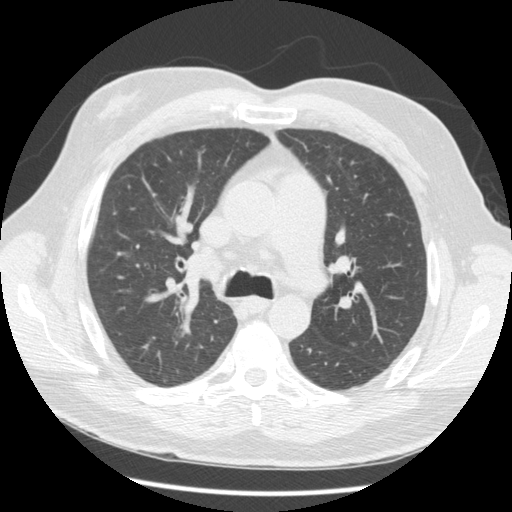
This is axial slice 113 of 163 (slice 1 is the lowest) of a chest CT; the image is 360 mm wide and the slice is 2.50 mm thick. Pulmonary nodule outlined by two of the four readers, one of them on this slice; box left=352, top=343, right=356, bottom=347 (the one reader's outline on this slice); longest diameter on this slice 3.1 mm. Ratings, median across the readers with their spread, for the whole nodule: texture 5/5 (solid) from both readers; margin 5/5 (circumscribed), both readers agreeing; median sphericity 4.5/5 (readers ranged 4/5 to 5/5 (round)); calcification split among the readers: solid calcification (one), absent (one); internal structure soft tissue, both readers agreeing; subtlety 5/5, both readers agreeing; malignancy likelihood 1/5, both readers agreeing. Scale key (1–5): texture non-solid→solid, margin indistinct→circumscribed, sphericity linear→round, subtlety extremely subtle→obvious, malignancy likelihood highly unlikely→highly suspicious of cancer. Box edges are in pixels from the top-left corner of the image.
Scan settings: 120 kVp, STANDARD reconstruction kernel.